Axial slice 112 of 133 of a chest CT (slice 1 is the lowest), reconstructed with the STANDARD kernel at 120 kVp; 2.50 mm slice thickness and 440 mm image width.
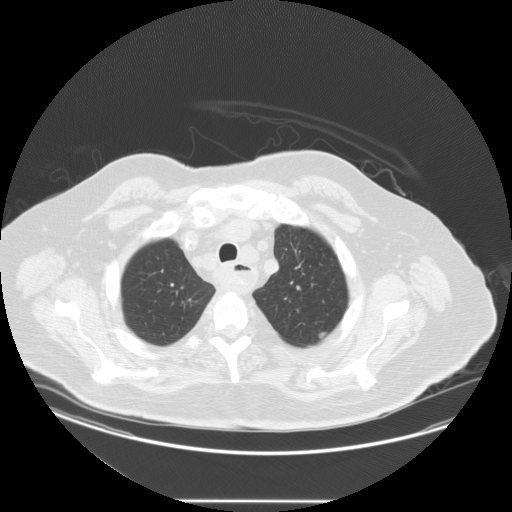
Pulmonary nodule, outlined by two of the four readers. Box on this slice left=318, top=331, right=327, bottom=340, the union of the readers' outlines on this slice; longest diameter on this slice 8.7 mm on average over the two outlines (8.1–9.3 mm). Ratings, by the readers' most common answer with dissent counted, for the whole nodule: texture split among the readers: 4/5 (one), 5/5 (solid) (one); margin split among the readers: 4/5 (one), 5/5 (circumscribed) (one); sphericity split among the readers: 2/5 (one), 3/5 (ovoid) (one); calcification absent from both readers; internal structure soft tissue from both readers; subtlety split among the readers: 1/5 (one), 3/5 (one); malignancy likelihood 3/5, both readers agreeing. Scale key (1–5): texture non-solid→solid, margin indistinct→circumscribed, sphericity linear→round, subtlety extremely subtle→obvious, malignancy likelihood highly unlikely→highly suspicious of cancer. Box edges are in pixels from the top-left corner of the image.